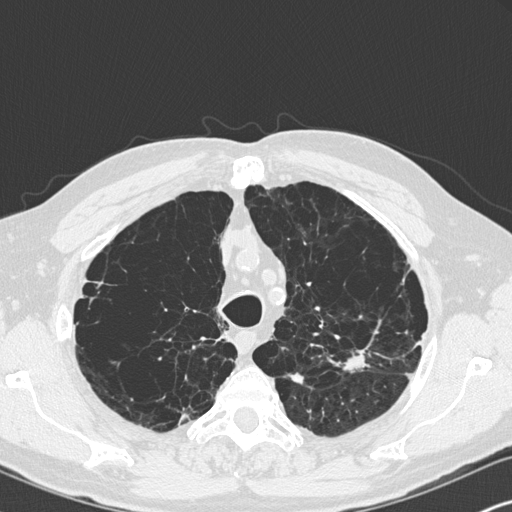
Chest CT, axial plane, 120 kVp, kernel B45f. Slice 256/347 from the bottom of the scan; thickness 1.00 mm; image width 320 mm.
Two pulmonary nodules are outlined on this slice; from the image's left to its right: (1) Pulmonary nodule, outlined by two of the four readers. Box on this slice left=287, top=372, right=304, bottom=386, the union of the readers' outlines on this slice; longest diameter on this slice 11.0 mm on average over the two outlines (10.6–11.5 mm). Ratings, by the readers' most common answer with dissent counted, for the whole nodule: texture 5/5 (solid) from both readers; margin split among the readers: 2/5 (one), 4/5 (one); sphericity split among the readers: 2/5 (one), 4/5 (one); calcification absent from both readers; internal structure soft tissue, both readers agreeing; subtlety split among the readers: 4/5 (one), 5/5 (one); malignancy likelihood 3/5 from both readers. (2) Pulmonary nodule outlined by one of the four readers; box left=343, top=349, right=365, bottom=373 (that reader's outline on this slice); longest diameter on this slice 18.6 mm. That reader's ratings, for the whole nodule: texture 5/5 (solid); margin 4/5; sphericity 3/5 (ovoid); calcification absent; internal structure soft tissue; subtlety 5/5; malignancy likelihood 4/5. Scale key (1–5): texture non-solid→solid, margin indistinct→circumscribed, sphericity linear→round, subtlety extremely subtle→obvious, malignancy likelihood highly unlikely→highly suspicious of cancer. Box edges are in pixels from the top-left corner of the image.